One axial slice (226 of 321, counting up from the lowest) of a chest CT acquired at 120 kVp with the D kernel; the image is 285 mm wide and the slice is 2.00 mm thick.
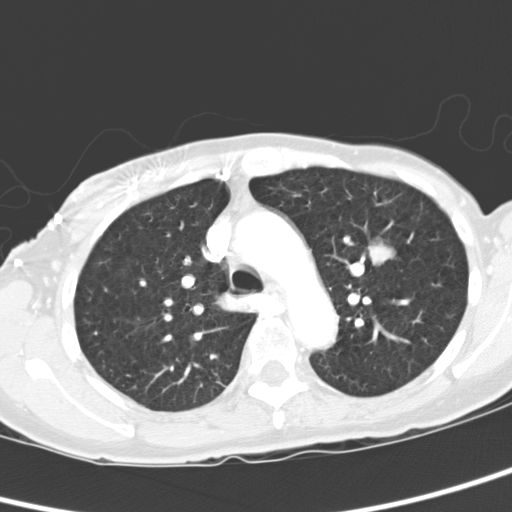
Pulmonary nodule, outlined by all four readers. Box on this slice left=367, top=235, right=398, bottom=271, the union of the readers' outlines on this slice; longest diameter on this slice 17.6 mm on average over the four outlines (15.1–20.2 mm). Ratings, by the readers' most common answer with dissent counted, for the whole nodule: texture 5/5 (solid), all four readers agreeing; margin 5/5 (circumscribed), all four readers agreeing; sphericity split among the readers: 4/5 (two), 5/5 (round) (two); calcification absent, all four readers agreeing; internal structure soft tissue, all four readers agreeing; subtlety 5/5, all four readers agreeing; malignancy likelihood 5/5 by two of four readers; the rest gave 2/5 (one), 3/5 (one). Scale key (1–5): texture non-solid→solid, margin indistinct→circumscribed, sphericity linear→round, subtlety extremely subtle→obvious, malignancy likelihood highly unlikely→highly suspicious of cancer. Box edges are in pixels from the top-left corner of the image.